Axial slice 133 of 465 of a chest CT (slice 1 is the lowest), reconstructed with the STANDARD kernel at 120 kVp; 1.25 mm slice thickness and 300 mm image width.
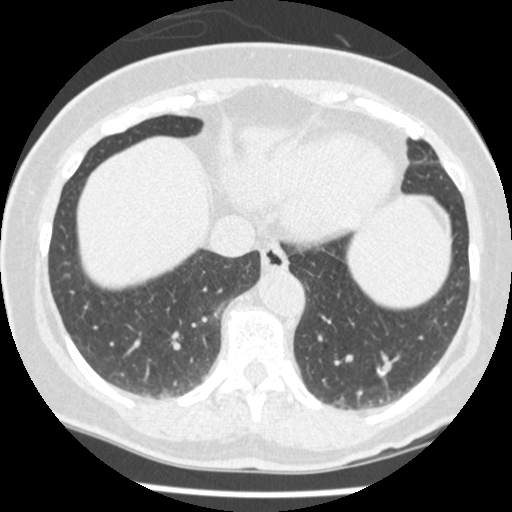
Pulmonary nodule outlined by all four readers, two of them on this slice; box left=377, top=366, right=385, bottom=377 (the union of the readers' outlines on this slice); median longest diameter on this slice 6.7 mm (readers' outlines 5.9–7.5 mm). Median ratings and the readers' spread, for the whole nodule: texture 5/5 (solid) from all four readers; margin 4/5 at the median of four readers, spread 3/5 to 5/5 (circumscribed); sphericity 4/5 at the median of four readers, spread 3/5 (ovoid) to 4/5; calcification: absent (two), solid calcification (one), central calcification (one); internal structure soft tissue, all four readers agreeing; subtlety 5/5 from all four readers; median malignancy likelihood 2.5/5 (readers ranged 1–5). Scale key (1–5): texture non-solid→solid, margin indistinct→circumscribed, sphericity linear→round, subtlety extremely subtle→obvious, malignancy likelihood highly unlikely→highly suspicious of cancer. Box edges are in pixels from the top-left corner of the image.